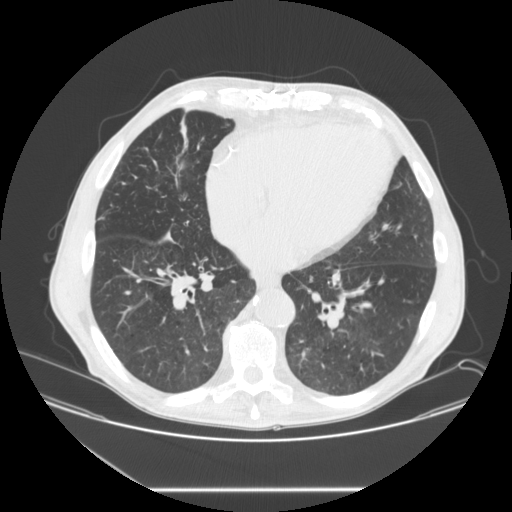
Axial slice 92 of 245 of a chest CT (slice 1 is the lowest), reconstructed with the STANDARD kernel at 120 kVp; 1.25 mm slice thickness and 427 mm image width.
This slice carries no reader outline of a nodule 3 mm or larger.